Chest CT, axial plane, 120 kVp, kernel BONE. Slice 93/230 from the bottom of the scan; thickness 1.25 mm; image width 310 mm.
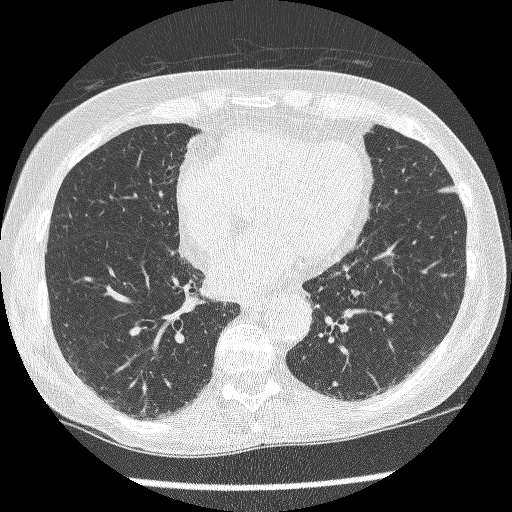
Pulmonary nodule, outlined by all four readers. Box on this slice left=331, top=380, right=338, bottom=387, the union of the readers' outlines on this slice; median longest diameter on this slice 3.7 mm (readers' outlines 3.0–5.2 mm). Median ratings and the readers' spread, for the whole nodule: texture 5/5 (solid) at the median of four readers, spread 4/5 to 5/5 (solid); median margin 4/5 (readers ranged 3/5 to 5/5 (circumscribed)); median sphericity 4/5 (readers ranged 4/5 to 5/5 (round)); calcification absent, all four readers agreeing; internal structure soft tissue from all four readers; subtlety 3.5/5 at the median of four readers, spread 1–5; median malignancy likelihood 3/5 (readers ranged 3–4). Scale key (1–5): texture non-solid→solid, margin indistinct→circumscribed, sphericity linear→round, subtlety extremely subtle→obvious, malignancy likelihood highly unlikely→highly suspicious of cancer. Box edges are in pixels from the top-left corner of the image.